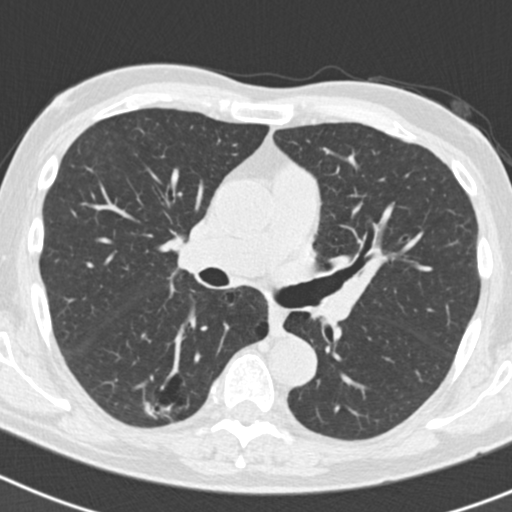
Axial chest CT slice 112 of 186 (counted from the lowest slice); 2.00 mm thick, image width 300 mm. Pulmonary nodule at left=144, top=402, right=170, bottom=419 (box = the union of the readers' outlines on this slice), outlined by three of the four readers; median longest diameter on this slice 14.5 mm (readers' outlines 11.9–14.5 mm). Median ratings and the readers' spread, for the whole nodule: median texture 4/5 (readers ranged 4/5 to 5/5 (solid)); margin 3/5 at the median of three readers, spread 3/5 to 4/5; sphericity 3/5 (ovoid) at the median of three readers, spread 2/5 to 4/5; calcification absent from all three readers; internal structure soft tissue from all three readers; median subtlety 5/5 (readers ranged 4–5); median malignancy likelihood 5/5 (readers ranged 3–5). Scale key (1–5): texture non-solid→solid, margin indistinct→circumscribed, sphericity linear→round, subtlety extremely subtle→obvious, malignancy likelihood highly unlikely→highly suspicious of cancer. Box edges are in pixels from the top-left corner of the image.
Acquired at 120 kVp and reconstructed with the B30f kernel.